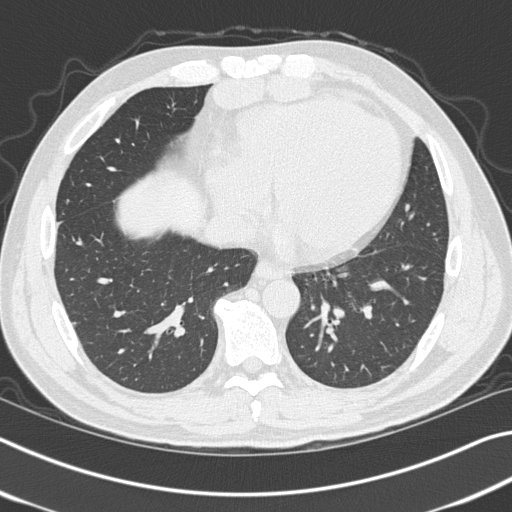
Axial chest CT slice 138 of 327 (counted from the lowest slice); 1.00 mm thick, image width 340 mm. Pulmonary nodule, outlined by two of the four readers, one of them on this slice. Box on this slice left=71, top=322, right=76, bottom=326, the one reader's outline on this slice; longest diameter on this slice 3.9 mm. Ratings, by the readers' most common answer with dissent counted, for the whole nodule: texture 5/5 (solid), both readers agreeing; margin split among the readers: 3/5 (one), 5/5 (circumscribed) (one); sphericity 4/5, both readers agreeing; calcification absent, both readers agreeing; internal structure soft tissue, both readers agreeing; subtlety 4/5 from both readers; malignancy likelihood split among the readers: 2/5 (one), 3/5 (one). Scale key (1–5): texture non-solid→solid, margin indistinct→circumscribed, sphericity linear→round, subtlety extremely subtle→obvious, malignancy likelihood highly unlikely→highly suspicious of cancer. Box edges are in pixels from the top-left corner of the image.
Tube voltage 120 kVp; convolution kernel B45f.